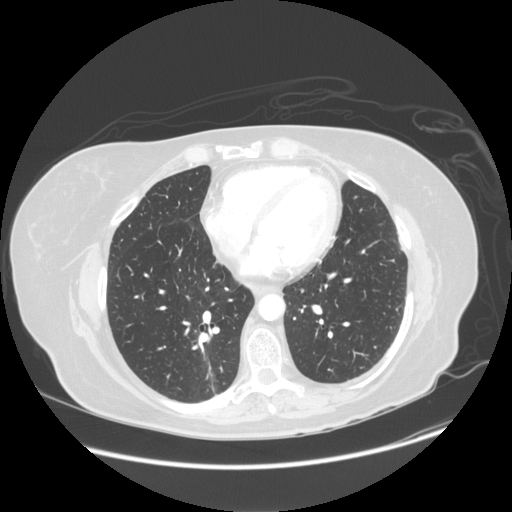
This is axial slice 65 of 133 (slice 1 is the lowest) of a chest CT; the image is 420 mm wide and the slice is 2.50 mm thick. No nodule of 3 mm or larger was outlined by any of the four readers on this slice.
Acquired at 120 kVp and reconstructed with the STANDARD kernel.